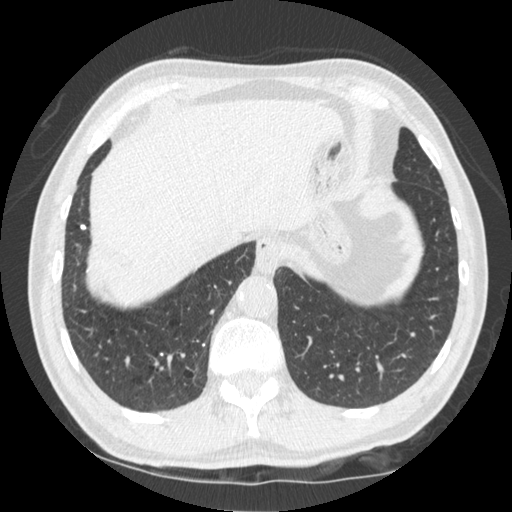
Axial slice 113 of 535 of a chest CT (slice 1 is the lowest), reconstructed with the STANDARD kernel at 120 kVp; 1.25 mm slice thickness and 340 mm image width.
Pulmonary nodule, outlined by one of the four readers. Box on this slice left=79, top=224, right=86, bottom=230, that reader's outline on this slice; longest diameter on this slice 5.4 mm. That reader's ratings, for the whole nodule: texture 5/5 (solid); margin 5/5 (circumscribed); sphericity 5/5 (round); calcification solid calcification; internal structure soft tissue; subtlety 5/5; malignancy likelihood 1/5. Scale key (1–5): texture non-solid→solid, margin indistinct→circumscribed, sphericity linear→round, subtlety extremely subtle→obvious, malignancy likelihood highly unlikely→highly suspicious of cancer. Box edges are in pixels from the top-left corner of the image.